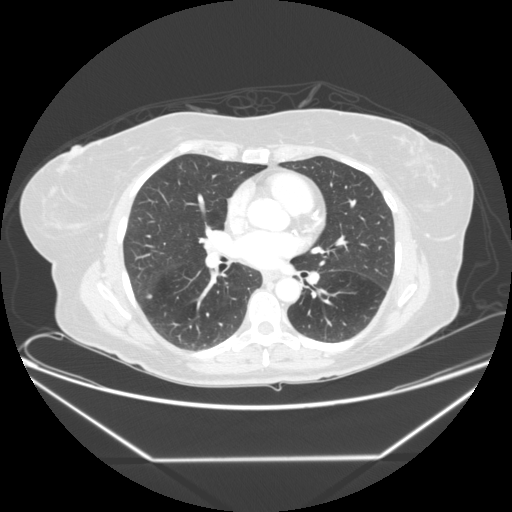
One axial slice (119 of 245, counting up from the lowest) of a chest CT acquired at 120 kVp with the STANDARD kernel; the image is 423 mm wide and the slice is 1.25 mm thick.
Pulmonary nodule at left=146, top=294, right=152, bottom=299 (box = the union of the readers' outlines on this slice), outlined by three of the four readers; median longest diameter on this slice 5.5 mm (readers' outlines 5.5 mm). Median ratings and the readers' spread, for the whole nodule: texture 5/5 (solid) from all three readers; margin 5/5 (circumscribed) at the median of three readers, spread 3/5 to 5/5 (circumscribed); median sphericity 5/5 (round) (readers ranged 4/5 to 5/5 (round)); calcification absent, all three readers agreeing; internal structure soft tissue, all three readers agreeing; subtlety 3/5 at the median of three readers, spread 2–3; malignancy likelihood 2/5 at the median of three readers, spread 2–3. Scale key (1–5): texture non-solid→solid, margin indistinct→circumscribed, sphericity linear→round, subtlety extremely subtle→obvious, malignancy likelihood highly unlikely→highly suspicious of cancer. Box edges are in pixels from the top-left corner of the image.